Chest CT, axial plane, 120 kVp, kernel STANDARD. Slice 81/128 from the bottom of the scan; thickness 2.50 mm; image width 380 mm.
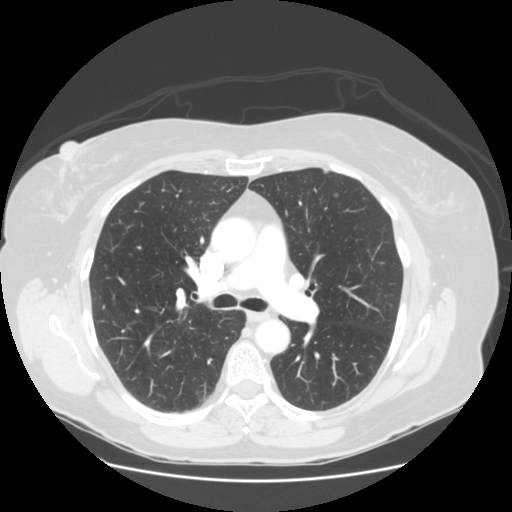
Two pulmonary nodules on this slice, listed from the image's left to its right. (1) Pulmonary nodule at left=323, top=169, right=329, bottom=174 (box = the union of the readers' outlines on this slice), outlined by three of the four readers, two of them on this slice; longest diameter on this slice 3.7 mm on average over the two outlines (2.1–5.4 mm). Ratings, by the readers' most common answer with dissent counted, for the whole nodule: texture 5/5 (solid) by two of three readers; the rest gave 3/5 (part-solid) (one); margin split among the readers: 2/5 (one), 4/5 (one), 5/5 (circumscribed) (one); sphericity split among the readers: 3/5 (ovoid) (one), 4/5 (one), 5/5 (round) (one); calcification absent from all three readers; internal structure soft tissue from all three readers; subtlety 4/5 by two of three readers; the rest gave 3/5 (one); malignancy likelihood 3/5 by two of three readers; the rest gave 2/5 (one). (2) Pulmonary nodule outlined by three of the four readers; box left=333, top=193, right=338, bottom=197 (the union of the readers' outlines on this slice); longest diameter on this slice 3.3–4.8 mm across the three outlines. The readers' ratings, as ranges where they differ, for the whole nodule: texture from 3/5 (part-solid) to 5/5 (solid) across the three readers; margin from 3/5 to 5/5 (circumscribed) across the three readers; sphericity from 4/5 to 5/5 (round) across the three readers; calcification absent, all three readers agreeing; internal structure soft tissue from all three readers; subtlety from 3/5 to 4/5 across the three readers; malignancy likelihood from 2/5 to 3/5 across the three readers. Scale key (1–5): texture non-solid→solid, margin indistinct→circumscribed, sphericity linear→round, subtlety extremely subtle→obvious, malignancy likelihood highly unlikely→highly suspicious of cancer. Box edges are in pixels from the top-left corner of the image.